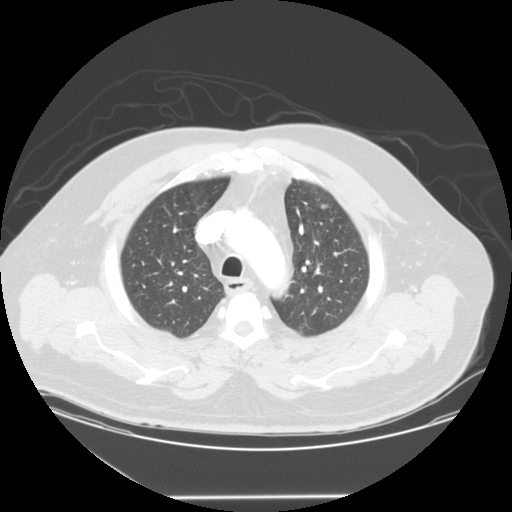
Axial chest CT slice 105 of 127 (counted from the lowest slice); 2.50 mm thick, image width 440 mm. Pulmonary nodule, outlined by three of the four readers. Box on this slice left=320, top=204, right=328, bottom=209, the union of the readers' outlines on this slice; the three outlines give a longest diameter on this slice between 4.6 and 6.3 mm. Ratings across the readers, for the whole nodule: texture from 4/5 to 5/5 (solid) across the three readers; margin from 2/5 to 4/5 across the three readers; sphericity from 2/5 to 3/5 (ovoid) across the three readers; calcification absent, all three readers agreeing; internal structure soft tissue, all three readers agreeing; subtlety from 2/5 to 4/5 across the three readers; malignancy likelihood rated between 2 and 3 out of 5 by the three readers. Scale key (1–5): texture non-solid→solid, margin indistinct→circumscribed, sphericity linear→round, subtlety extremely subtle→obvious, malignancy likelihood highly unlikely→highly suspicious of cancer. Box edges are in pixels from the top-left corner of the image.
Tube voltage 120 kVp; convolution kernel STANDARD.